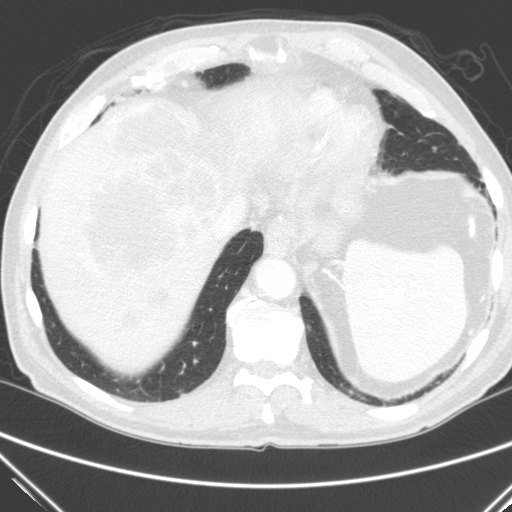
Axial chest CT slice 50 of 290 (counted from the lowest slice); tube voltage 120 kVp, convolution kernel C; slices 2.00 mm thick, image width 349 mm.
Pulmonary nodule at left=307, top=324, right=312, bottom=331 (box = the union of the readers' outlines on this slice), outlined by all four readers, two of them on this slice; median longest diameter on this slice 4.3 mm (readers' outlines 3.0–5.5 mm). Median ratings and the readers' spread, for the whole nodule: texture 5/5 (solid) from all four readers; margin 4/5 at the median of four readers, spread 4/5 to 5/5 (circumscribed); median sphericity 3/5 (ovoid) (readers ranged 2/5 to 4/5); calcification absent, all four readers agreeing; internal structure soft tissue from all four readers; median subtlety 4/5 (readers ranged 3–5); malignancy likelihood 3/5 at the median of four readers, spread 3–4. Scale key (1–5): texture non-solid→solid, margin indistinct→circumscribed, sphericity linear→round, subtlety extremely subtle→obvious, malignancy likelihood highly unlikely→highly suspicious of cancer. Box edges are in pixels from the top-left corner of the image.